One axial slice (135 of 278, counting up from the lowest) of a chest CT acquired at 120 kVp with the B45f kernel; the image is 290 mm wide and the slice is 1.00 mm thick.
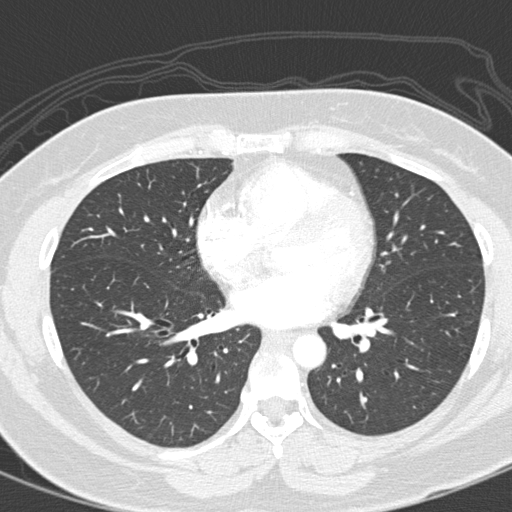
This slice carries no reader outline of a nodule 3 mm or larger.